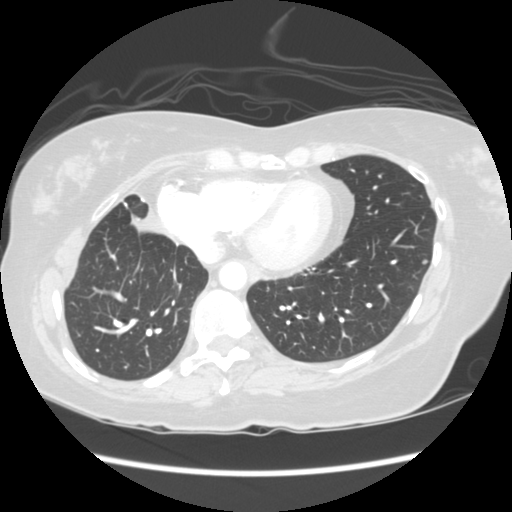
Axial chest CT slice 54 of 133 (counted from the lowest slice); 2.50 mm thick, image width 340 mm. Pulmonary nodule outlined by one of the four readers; box left=422, top=259, right=428, bottom=264 (that reader's outline on this slice); longest diameter on this slice 4.8 mm. That reader's ratings, for the whole nodule: texture 4/5; margin 4/5; sphericity 3/5 (ovoid); calcification absent; internal structure soft tissue; subtlety 1/5; malignancy likelihood 3/5. Scale key (1–5): texture non-solid→solid, margin indistinct→circumscribed, sphericity linear→round, subtlety extremely subtle→obvious, malignancy likelihood highly unlikely→highly suspicious of cancer. Box edges are in pixels from the top-left corner of the image.
Acquired at 120 kVp and reconstructed with the STANDARD kernel.